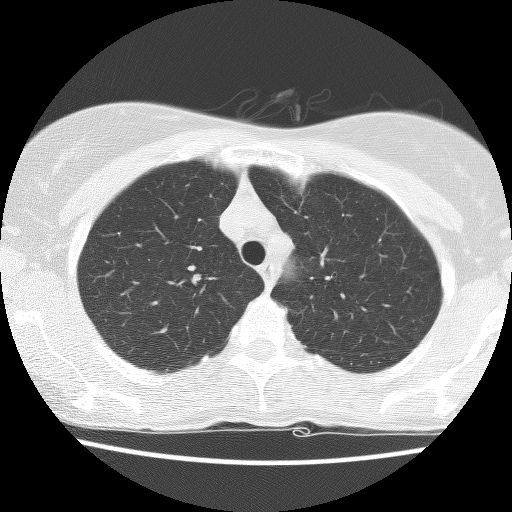
One axial slice (100 of 130, counting up from the lowest) of a chest CT acquired at 140 kVp with the BONE kernel; the image is 305 mm wide and the slice is 2.50 mm thick.
Pulmonary nodule outlined by all four readers; box left=192, top=274, right=201, bottom=285 (the union of the readers' outlines on this slice); the four outlines give a longest diameter on this slice between 4.3 and 7.3 mm. The readers' ratings, as ranges where they differ, for the whole nodule: texture 5/5 (solid) from all four readers; margin 5/5 (circumscribed), all four readers agreeing; sphericity from 4/5 to 5/5 (round) across the four readers; calcification absent, all four readers agreeing; internal structure soft tissue from all four readers; subtlety 3–5/5 (the readers disagree); malignancy likelihood rated between 1 and 4 out of 5 by the four readers. Scale key (1–5): texture non-solid→solid, margin indistinct→circumscribed, sphericity linear→round, subtlety extremely subtle→obvious, malignancy likelihood highly unlikely→highly suspicious of cancer. Box edges are in pixels from the top-left corner of the image.